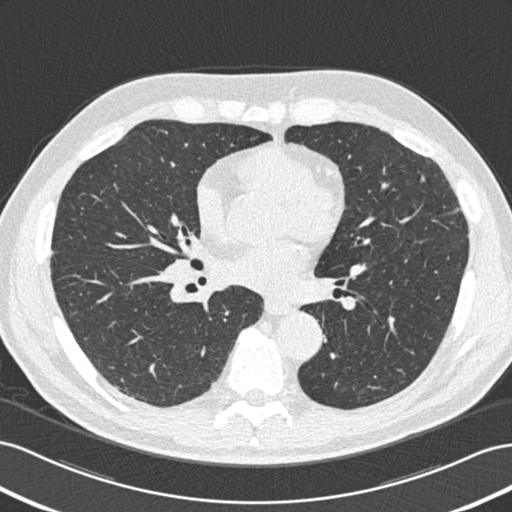
Slice 257/506 of a chest CT, counting up from the lowest; image width 358 mm, slice thickness 0.75 mm. Pulmonary nodule, outlined by one of the four readers. Box on this slice left=421, top=176, right=425, bottom=182, that reader's outline on this slice; longest diameter on this slice 4.7 mm. Ratings by that reader, for the whole nodule: texture 5/5 (solid); margin 3/5; sphericity 3/5 (ovoid); calcification absent; internal structure soft tissue; subtlety 2/5; malignancy likelihood 2/5. Scale key (1–5): texture non-solid→solid, margin indistinct→circumscribed, sphericity linear→round, subtlety extremely subtle→obvious, malignancy likelihood highly unlikely→highly suspicious of cancer. Box edges are in pixels from the top-left corner of the image.
Scan settings: 120 kVp, B30f reconstruction kernel.